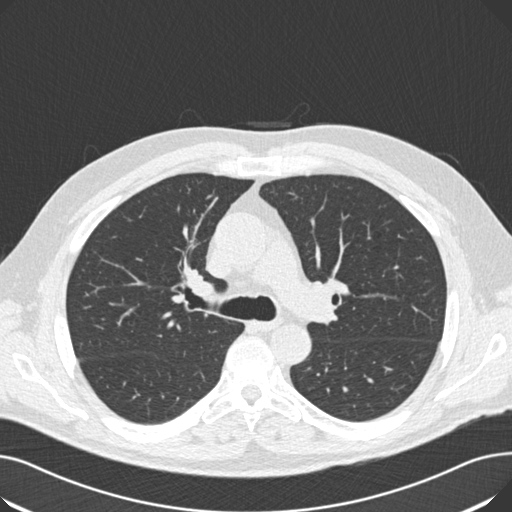
One axial slice (112 of 181, counting up from the lowest) of a chest CT acquired at 120 kVp with the B30f kernel; the image is 370 mm wide and the slice is 2.00 mm thick.
No nodule of 3 mm or larger was outlined by any of the four readers on this slice.